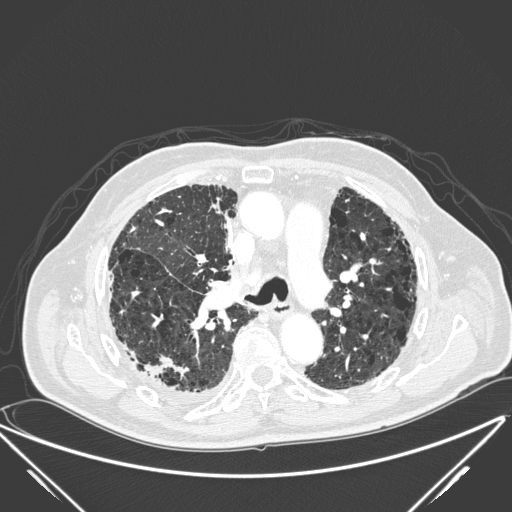
Chest CT, axial plane, 120 kVp, kernel D. Slice 150/278 from the bottom of the scan; thickness 1.00 mm; image width 416 mm.
Pulmonary nodule outlined by all four readers; box left=145, top=352, right=188, bottom=379 (the union of the readers' outlines on this slice); median longest diameter on this slice 30.9 mm (readers' outlines 10.9–33.4 mm). Ratings, median across the readers with their spread, for the whole nodule: texture 5/5 (solid), all four readers agreeing; margin 2.5/5 at the median of four readers, spread 1/5 (indistinct) to 5/5 (circumscribed); sphericity 2/5 at the median of four readers, spread 2/5 to 5/5 (round); calcification absent from all four readers; internal structure soft tissue from all four readers; subtlety 4.5/5 at the median of four readers, spread 4–5; median malignancy likelihood 4.5/5 (readers ranged 3–5). Scale key (1–5): texture non-solid→solid, margin indistinct→circumscribed, sphericity linear→round, subtlety extremely subtle→obvious, malignancy likelihood highly unlikely→highly suspicious of cancer. Box edges are in pixels from the top-left corner of the image.